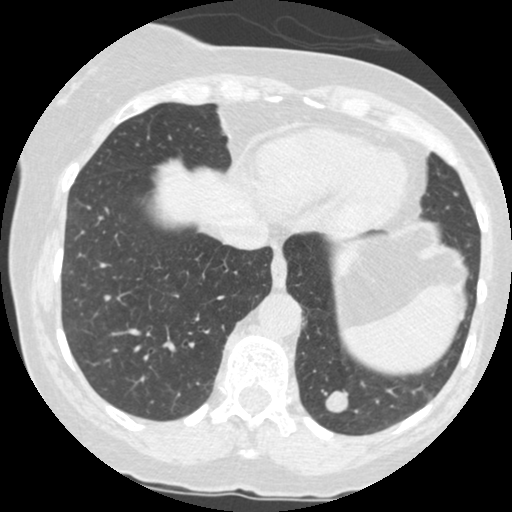
Chest CT, axial plane, 120 kVp, kernel STANDARD. Slice 118/484 from the bottom of the scan; thickness 1.25 mm; image width 300 mm.
Two pulmonary nodules are outlined on this slice; from the image's left to its right: (1) Pulmonary nodule outlined by all four readers; box left=325, top=390, right=348, bottom=414 (the union of the readers' outlines on this slice); longest diameter on this slice 14.3 mm on average over the four outlines (12.9–15.5 mm). The readers' prevailing ratings and who disagreed, for the whole nodule: texture 5/5 (solid), all four readers agreeing; margin 5/5 (circumscribed), all four readers agreeing; sphericity 4/5 by two of four readers; the rest gave 3/5 (ovoid) (one), 5/5 (round) (one); calcification absent, all four readers agreeing; internal structure soft tissue, all four readers agreeing; subtlety 5/5, all four readers agreeing; malignancy likelihood 5/5 by two of four readers; the rest gave 2/5 (one), 3/5 (one). (2) Pulmonary nodule outlined by all four readers, two of them on this slice; box left=460, top=314, right=465, bottom=319 (the union of the readers' outlines on this slice); the two outlines give a longest diameter on this slice of 3.2 mm. The readers' ratings, as ranges where they differ, for the whole nodule: texture from 4/5 to 5/5 (solid) across the four readers; margin from 4/5 to 5/5 (circumscribed) across the four readers; sphericity from 3/5 (ovoid) to 5/5 (round) across the four readers; calcification absent, all four readers agreeing; internal structure soft tissue from all four readers; subtlety 2–4/5 (the readers disagree); malignancy likelihood from 1/5 to 3/5 across the four readers. Scale key (1–5): texture non-solid→solid, margin indistinct→circumscribed, sphericity linear→round, subtlety extremely subtle→obvious, malignancy likelihood highly unlikely→highly suspicious of cancer. Box edges are in pixels from the top-left corner of the image.